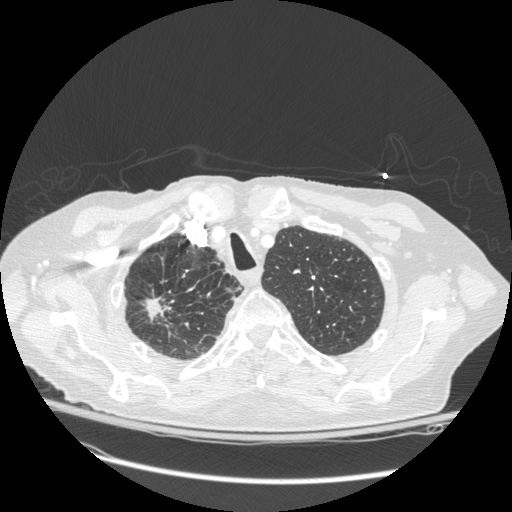
One axial slice (227 of 272, counting up from the lowest) of a chest CT acquired at 120 kVp with the STANDARD kernel; the image is 380 mm wide and the slice is 1.25 mm thick.
Pulmonary nodule at left=142, top=297, right=172, bottom=323 (box = the union of the readers' outlines on this slice), outlined by all four readers; median longest diameter on this slice 18.9 mm (readers' outlines 13.0–22.5 mm). Ratings, median across the readers with their spread, for the whole nodule: texture 5/5 (solid) from all four readers; margin 3/5 at the median of four readers, spread 3/5 to 5/5 (circumscribed); median sphericity 3/5 (ovoid) (readers ranged 3/5 (ovoid) to 4/5); calcification absent, all four readers agreeing; internal structure soft tissue from all four readers; subtlety 5/5, all four readers agreeing; median malignancy likelihood 5/5 (readers ranged 4–5). Scale key (1–5): texture non-solid→solid, margin indistinct→circumscribed, sphericity linear→round, subtlety extremely subtle→obvious, malignancy likelihood highly unlikely→highly suspicious of cancer. Box edges are in pixels from the top-left corner of the image.